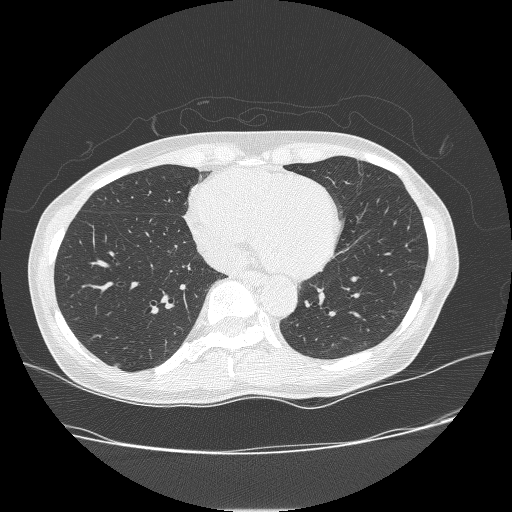
This is axial slice 97 of 238 (slice 1 is the lowest) of a chest CT; the image is 360 mm wide and the slice is 1.25 mm thick. Pulmonary nodule, outlined by one of the four readers. Box on this slice left=112, top=363, right=121, bottom=369, that reader's outline on this slice; longest diameter on this slice 6.6 mm. That reader's ratings, for the whole nodule: texture 3/5 (part-solid); margin 4/5; sphericity 3/5 (ovoid); calcification absent; internal structure soft tissue; subtlety 5/5; malignancy likelihood 3/5. Scale key (1–5): texture non-solid→solid, margin indistinct→circumscribed, sphericity linear→round, subtlety extremely subtle→obvious, malignancy likelihood highly unlikely→highly suspicious of cancer. Box edges are in pixels from the top-left corner of the image.
Acquired at 120 kVp and reconstructed with the BONE kernel.